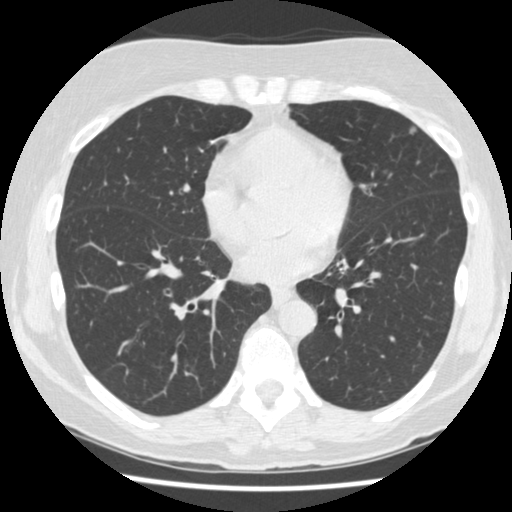
One axial slice (193 of 477, counting up from the lowest) of a chest CT acquired at 120 kVp with the STANDARD kernel; the image is 320 mm wide and the slice is 1.25 mm thick.
Pulmonary nodule at left=409, top=126, right=417, bottom=135 (box = the union of the readers' outlines on this slice), outlined by all four readers; median longest diameter on this slice 5.4 mm (readers' outlines 5.0–6.2 mm). Ratings, median across the readers with their spread, for the whole nodule: texture 5/5 (solid) at the median of four readers, spread 3/5 (part-solid) to 5/5 (solid); margin 3/5 at the median of four readers, spread 1/5 (indistinct) to 5/5 (circumscribed); median sphericity 4.5/5 (readers ranged 4/5 to 5/5 (round)); calcification absent from all four readers; internal structure soft tissue, all four readers agreeing; subtlety 3/5 at the median of four readers, spread 2–4; median malignancy likelihood 2/5 (readers ranged 1–3). Scale key (1–5): texture non-solid→solid, margin indistinct→circumscribed, sphericity linear→round, subtlety extremely subtle→obvious, malignancy likelihood highly unlikely→highly suspicious of cancer. Box edges are in pixels from the top-left corner of the image.